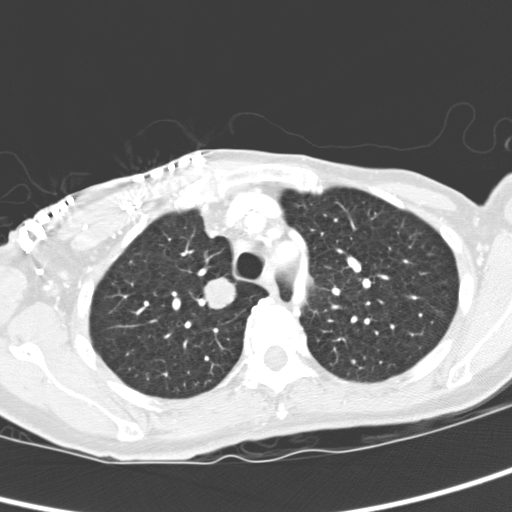
Axial chest CT slice 250 of 321 (counted from the lowest slice); tube voltage 120 kVp, convolution kernel D; slices 2.00 mm thick, image width 285 mm.
Pulmonary nodule, outlined by all four readers. Box on this slice left=202, top=276, right=239, bottom=310, the union of the readers' outlines on this slice; median longest diameter on this slice 20.0 mm (readers' outlines 18.2–21.2 mm). Median ratings and the readers' spread, for the whole nodule: texture 5/5 (solid) from all four readers; median margin 5/5 (circumscribed) (readers ranged 4/5 to 5/5 (circumscribed)); median sphericity 5/5 (round) (readers ranged 4/5 to 5/5 (round)); calcification absent, all four readers agreeing; internal structure soft tissue, all four readers agreeing; subtlety 5/5 from all four readers; malignancy likelihood 4.5/5 at the median of four readers, spread 3–5. Scale key (1–5): texture non-solid→solid, margin indistinct→circumscribed, sphericity linear→round, subtlety extremely subtle→obvious, malignancy likelihood highly unlikely→highly suspicious of cancer. Box edges are in pixels from the top-left corner of the image.